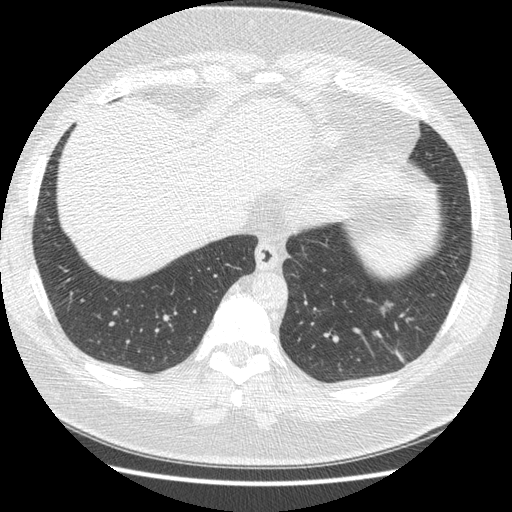
Chest CT, axial plane, 120 kVp, kernel STANDARD. Slice 77/421 from the bottom of the scan; thickness 1.25 mm; image width 360 mm.
Pulmonary nodule at left=396, top=350, right=403, bottom=362 (box = the union of the readers' outlines on this slice), outlined four times (the source holds four more outlines, not used), two of them on this slice; the two outlines give a longest diameter on this slice between 8.6 and 9.8 mm. The readers' ratings, as ranges where they differ, for the whole nodule: texture from 4/5 to 5/5 (solid) across the four readers; margin from 3/5 to 4/5 across the four readers; sphericity from 2/5 to 4/5 across the four readers; calcification absent, all four readers agreeing; internal structure soft tissue, all four readers agreeing; subtlety from 4/5 to 5/5 across the four readers; malignancy likelihood from 2/5 to 5/5 across the four readers. Scale key (1–5): texture non-solid→solid, margin indistinct→circumscribed, sphericity linear→round, subtlety extremely subtle→obvious, malignancy likelihood highly unlikely→highly suspicious of cancer. Box edges are in pixels from the top-left corner of the image.